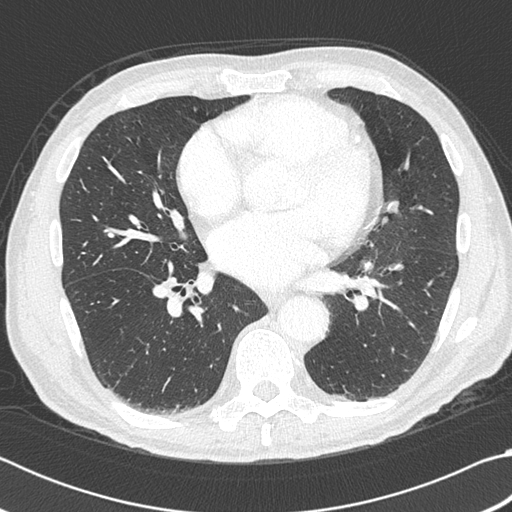
Axial chest CT slice 193 of 383 (counted from the lowest slice); tube voltage 120 kVp, convolution kernel B45f; slices 1.00 mm thick, image width 340 mm.
Pulmonary nodule outlined by all four readers, one of them on this slice; box left=193, top=106, right=197, bottom=112 (the one reader's outline on this slice); longest diameter on this slice 4.5 mm. Ratings, median across the readers with their spread, for the whole nodule: texture 5/5 (solid), all four readers agreeing; margin 5/5 (circumscribed) from all four readers; sphericity 4.5/5 at the median of four readers, spread 3/5 (ovoid) to 5/5 (round); calcification: absent (three), solid calcification (one); internal structure soft tissue, all four readers agreeing; subtlety 4.5/5 at the median of four readers, spread 4–5; median malignancy likelihood 2.5/5 (readers ranged 1–4). Scale key (1–5): texture non-solid→solid, margin indistinct→circumscribed, sphericity linear→round, subtlety extremely subtle→obvious, malignancy likelihood highly unlikely→highly suspicious of cancer. Box edges are in pixels from the top-left corner of the image.